One axial slice (129 of 216, counting up from the lowest) of a chest CT acquired at 120 kVp with the STANDARD kernel; the image is 360 mm wide and the slice is 1.25 mm thick.
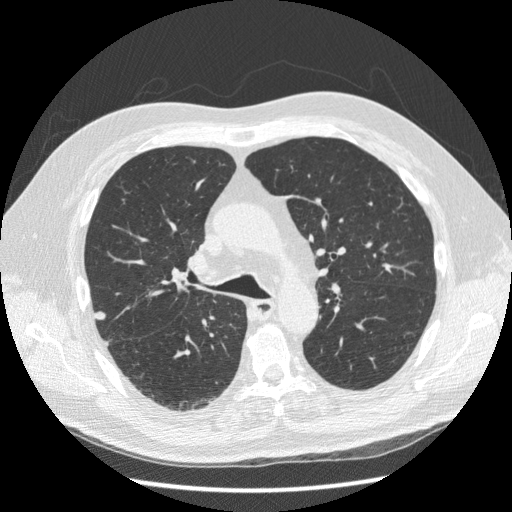
Pulmonary nodule outlined by three of the four readers; box left=94, top=311, right=106, bottom=320 (the union of the readers' outlines on this slice); longest diameter on this slice 8.2 mm on average over the three outlines (8.0–8.5 mm). Ratings, by the readers' most common answer with dissent counted, for the whole nodule: texture 5/5 (solid), all three readers agreeing; margin 5/5 (circumscribed) by two of three readers; the rest gave 4/5 (one); sphericity 4/5 by two of three readers; the rest gave 5/5 (round) (one); calcification absent from all three readers; internal structure soft tissue by two of three readers, adipose tissue (one); subtlety 5/5 by two of three readers; the rest gave 4/5 (one); malignancy likelihood 2/5 by two of three readers; the rest gave 4/5 (one). Scale key (1–5): texture non-solid→solid, margin indistinct→circumscribed, sphericity linear→round, subtlety extremely subtle→obvious, malignancy likelihood highly unlikely→highly suspicious of cancer. Box edges are in pixels from the top-left corner of the image.